Axial slice 292 of 557 of a chest CT (slice 1 is the lowest), reconstructed with the STANDARD kernel at 120 kVp; 1.25 mm slice thickness and 360 mm image width.
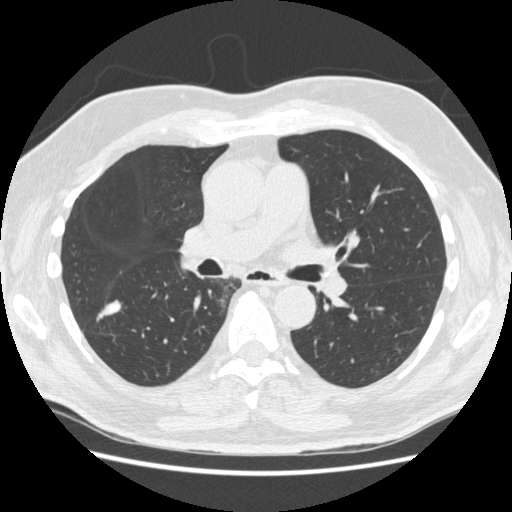
Pulmonary nodule, outlined by all four readers. Box on this slice left=96, top=299, right=122, bottom=322, the union of the readers' outlines on this slice; longest diameter on this slice 13.9–21.9 mm across the four outlines. The readers' ratings, as ranges where they differ, for the whole nodule: texture from 4/5 to 5/5 (solid) across the four readers; margin from 3/5 to 5/5 (circumscribed) across the four readers; sphericity from 2/5 to 3/5 (ovoid) across the four readers; calcification absent, all four readers agreeing; internal structure soft tissue, all four readers agreeing; subtlety 4–5/5 (the readers disagree); malignancy likelihood rated between 2 and 5 out of 5 by the four readers. Scale key (1–5): texture non-solid→solid, margin indistinct→circumscribed, sphericity linear→round, subtlety extremely subtle→obvious, malignancy likelihood highly unlikely→highly suspicious of cancer. Box edges are in pixels from the top-left corner of the image.